One axial slice (248 of 305, counting up from the lowest) of a chest CT acquired at 120 kVp with the STANDARD kernel; the image is 375 mm wide and the slice is 1.25 mm thick.
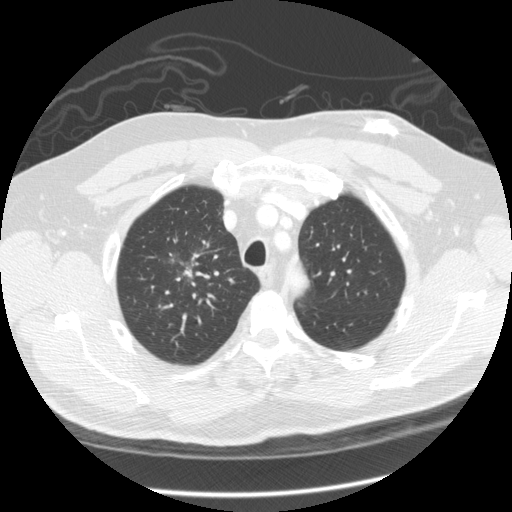
Pulmonary nodule outlined by three of the four readers, two of them on this slice; box left=170, top=252, right=200, bottom=281 (the union of the readers' outlines on this slice); longest diameter on this slice 20.7 mm on average over the two outlines (17.2–24.2 mm). Ratings, by the readers' most common answer with dissent counted, for the whole nodule: texture split among the readers: 3/5 (part-solid) (one), 4/5 (one), 5/5 (solid) (one); margin split among the readers: 1/5 (indistinct) (one), 3/5 (one), 4/5 (one); most readers (two of three) put sphericity at 3/5 (ovoid), others 2/5 (one); calcification absent, all three readers agreeing; internal structure soft tissue from all three readers; subtlety 5/5, all three readers agreeing; malignancy likelihood 5/5, all three readers agreeing. Scale key (1–5): texture non-solid→solid, margin indistinct→circumscribed, sphericity linear→round, subtlety extremely subtle→obvious, malignancy likelihood highly unlikely→highly suspicious of cancer. Box edges are in pixels from the top-left corner of the image.